One axial slice (162 of 232, counting up from the lowest) of a chest CT acquired at 120 kVp with the STANDARD kernel; the image is 400 mm wide and the slice is 1.25 mm thick.
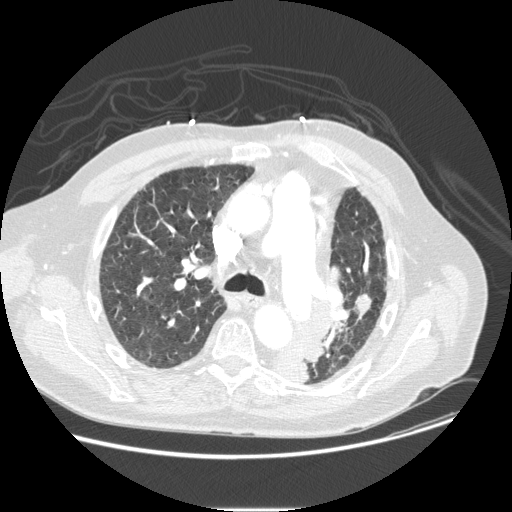
Pulmonary nodule, outlined by all four readers. Box on this slice left=353, top=293, right=372, bottom=320, the union of the readers' outlines on this slice; longest diameter on this slice 20.0 mm on average over the four outlines (18.0–22.1 mm). The readers' prevailing ratings and who disagreed, for the whole nodule: texture 5/5 (solid), all four readers agreeing; margin split among the readers: 4/5 (two), 5/5 (circumscribed) (two); sphericity 3/5 (ovoid) from all four readers; calcification absent, all four readers agreeing; internal structure soft tissue, all four readers agreeing; subtlety split among the readers: 4/5 (two), 5/5 (two); malignancy likelihood split among the readers: 2/5 (one), 3/5 (one), 4/5 (one), 5/5 (one). Scale key (1–5): texture non-solid→solid, margin indistinct→circumscribed, sphericity linear→round, subtlety extremely subtle→obvious, malignancy likelihood highly unlikely→highly suspicious of cancer. Box edges are in pixels from the top-left corner of the image.